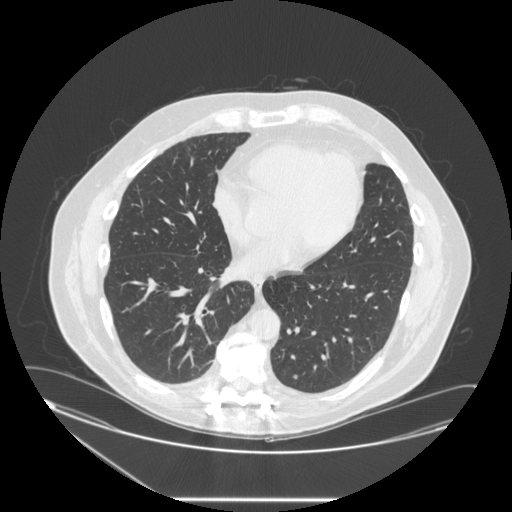
One axial slice (90 of 237, counting up from the lowest) of a chest CT acquired at 120 kVp with the STANDARD kernel; the image is 446 mm wide and the slice is 1.25 mm thick.
Pulmonary nodule at left=293, top=374, right=298, bottom=379 (box = the union of the readers' outlines on this slice), outlined by two of the four readers; median longest diameter on this slice 5.1 mm (readers' outlines 5.1 mm). Median ratings and the readers' spread, for the whole nodule: median texture 4.5/5 (readers ranged 4/5 to 5/5 (solid)); margin 3.5/5 at the median of two readers, spread 3/5 to 4/5; median sphericity 4.5/5 (readers ranged 4/5 to 5/5 (round)); calcification absent, both readers agreeing; internal structure soft tissue, both readers agreeing; subtlety 1/5 from both readers; malignancy likelihood 3/5, both readers agreeing. Scale key (1–5): texture non-solid→solid, margin indistinct→circumscribed, sphericity linear→round, subtlety extremely subtle→obvious, malignancy likelihood highly unlikely→highly suspicious of cancer. Box edges are in pixels from the top-left corner of the image.